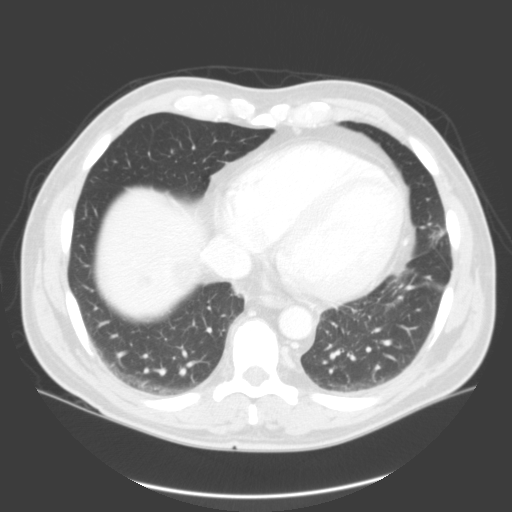
Chest CT, axial plane, 120 kVp, kernel B. Slice 26/95 from the bottom of the scan; thickness 3.00 mm; image width 384 mm.
Pulmonary nodule, outlined by two of the four readers, one of them on this slice. Box on this slice left=438, top=230, right=445, bottom=236, the one reader's outline on this slice; longest diameter on this slice 6.4 mm. The readers' ratings, as ranges where they differ, for the whole nodule: texture from 1/5 (non-solid) to 2/5 across the two readers; margin from 1/5 (indistinct) to 3/5 across the two readers; sphericity 3/5 (ovoid) from both readers; calcification absent from both readers; internal structure soft tissue, both readers agreeing; subtlety from 3/5 to 5/5 across the two readers; malignancy likelihood 1–2/5 (the readers disagree). Scale key (1–5): texture non-solid→solid, margin indistinct→circumscribed, sphericity linear→round, subtlety extremely subtle→obvious, malignancy likelihood highly unlikely→highly suspicious of cancer. Box edges are in pixels from the top-left corner of the image.